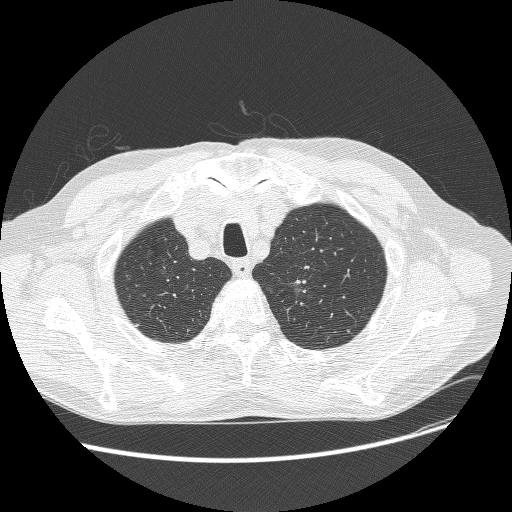
Axial chest CT slice 232 of 268 (counted from the lowest slice); 1.25 mm thick, image width 380 mm. Pulmonary nodule, outlined by three of the four readers, two of them on this slice. Box on this slice left=280, top=280, right=302, bottom=297, the union of the readers' outlines on this slice; median longest diameter on this slice 15.6 mm (readers' outlines 13.3–17.8 mm). Median ratings and the readers' spread, for the whole nodule: texture 3/5 (part-solid), all three readers agreeing; margin 1/5 (indistinct) from all three readers; sphericity 3/5 (ovoid) at the median of three readers, spread 3/5 (ovoid) to 4/5; calcification absent from all three readers; internal structure soft tissue from all three readers; median subtlety 5/5 (readers ranged 4–5); malignancy likelihood 4/5 at the median of three readers, spread 4–5. Scale key (1–5): texture non-solid→solid, margin indistinct→circumscribed, sphericity linear→round, subtlety extremely subtle→obvious, malignancy likelihood highly unlikely→highly suspicious of cancer. Box edges are in pixels from the top-left corner of the image.
Scan settings: 120 kVp, BONE reconstruction kernel.